Axial chest CT slice 246 of 487 (counted from the lowest slice); tube voltage 120 kVp, convolution kernel STANDARD; slices 1.25 mm thick, image width 360 mm.
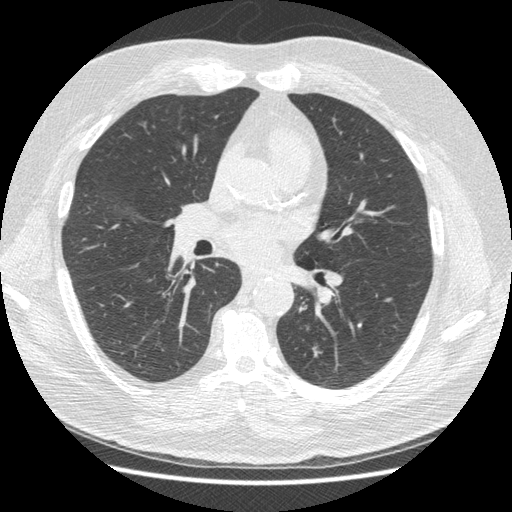
Pulmonary nodule outlined by all four readers; box left=357, top=323, right=362, bottom=328 (the union of the readers' outlines on this slice); longest diameter on this slice 4.1 mm on average over the four outlines (3.8–4.5 mm). Ratings, by the readers' most common answer with dissent counted, for the whole nodule: texture 5/5 (solid) from all four readers; margin 5/5 (circumscribed) from all four readers; sphericity 5/5 (round) by two of four readers; the rest gave 3/5 (ovoid) (one), 4/5 (one); calcification solid calcification, all four readers agreeing; internal structure soft tissue, all four readers agreeing; most readers (three of four) put subtlety at 5/5, others 4/5 (one); malignancy likelihood 1/5 from all four readers. Scale key (1–5): texture non-solid→solid, margin indistinct→circumscribed, sphericity linear→round, subtlety extremely subtle→obvious, malignancy likelihood highly unlikely→highly suspicious of cancer. Box edges are in pixels from the top-left corner of the image.